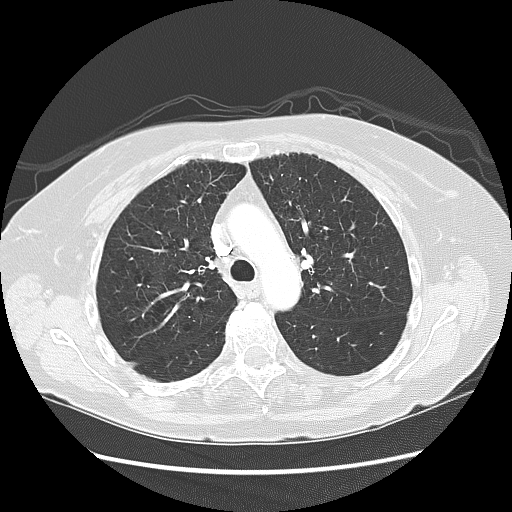
Axial slice 82 of 125 of a chest CT (slice 1 is the lowest), reconstructed with the LUNG kernel at 120 kVp; 2.50 mm slice thickness and 360 mm image width.
None of the four readers outlined a nodule of 3 mm or more on this slice.